Chest CT, axial plane, 120 kVp, kernel D. Slice 196/276 from the bottom of the scan; thickness 2.00 mm; image width 316 mm.
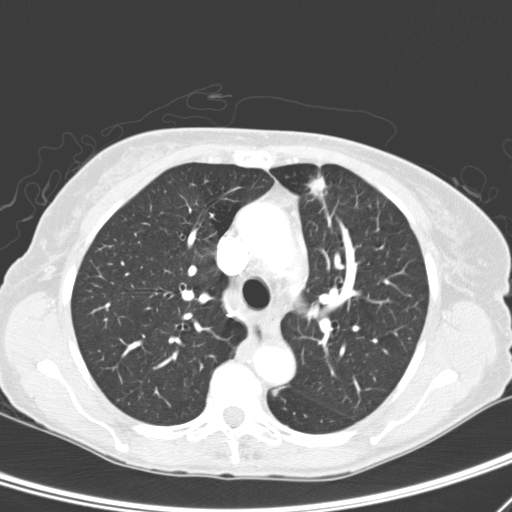
Two pulmonary nodules on this slice, listed from the image's left to its right. (1) Pulmonary nodule, outlined by two of the four readers. Box on this slice left=271, top=390, right=278, bottom=397, the union of the readers' outlines on this slice; longest diameter on this slice 5.0 mm on average over the two outlines (4.8–5.2 mm). The readers' prevailing ratings and who disagreed, for the whole nodule: texture split among the readers: 1/5 (non-solid) (one), 3/5 (part-solid) (one); margin split among the readers: 1/5 (indistinct) (one), 2/5 (one); sphericity split among the readers: 3/5 (ovoid) (one), 4/5 (one); calcification absent, both readers agreeing; internal structure soft tissue, both readers agreeing; subtlety split among the readers: 3/5 (one), 5/5 (one); malignancy likelihood split among the readers: 3/5 (one), 4/5 (one). (2) Pulmonary nodule at left=305, top=171, right=327, bottom=203 (box = the union of the readers' outlines on this slice), outlined by three of the four readers; longest diameter on this slice 16.1 mm on average over the three outlines (10.6–19.8 mm). Ratings, by the readers' most common answer with dissent counted, for the whole nodule: most readers (two of three) put texture at 4/5, others 5/5 (solid) (one); most readers (two of three) put margin at 2/5, others 4/5 (one); most readers (two of three) put sphericity at 3/5 (ovoid), others 4/5 (one); calcification absent, all three readers agreeing; internal structure soft tissue, all three readers agreeing; subtlety 5/5 from all three readers; malignancy likelihood 5/5 from all three readers. Scale key (1–5): texture non-solid→solid, margin indistinct→circumscribed, sphericity linear→round, subtlety extremely subtle→obvious, malignancy likelihood highly unlikely→highly suspicious of cancer. Box edges are in pixels from the top-left corner of the image.